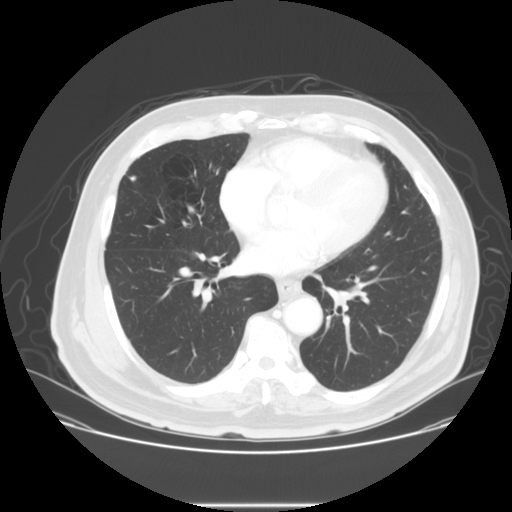
Axial chest CT slice 66 of 133 (counted from the lowest slice); 2.50 mm thick, image width 400 mm. Pulmonary nodule at left=128, top=175, right=137, bottom=182 (box = the union of the readers' outlines on this slice), outlined by three of the four readers; longest diameter on this slice 6.4 mm on average over the three outlines (5.9–7.4 mm). Ratings, by the readers' most common answer with dissent counted, for the whole nodule: texture 5/5 (solid) from all three readers; margin split among the readers: 3/5 (one), 4/5 (one), 5/5 (circumscribed) (one); sphericity split among the readers: 3/5 (ovoid) (one), 4/5 (one), 5/5 (round) (one); calcification central calcification by two of three readers, absent (one); internal structure soft tissue, all three readers agreeing; most readers (two of three) put subtlety at 3/5, others 5/5 (one); malignancy likelihood 2/5 by two of three readers; the rest gave 1/5 (one). Scale key (1–5): texture non-solid→solid, margin indistinct→circumscribed, sphericity linear→round, subtlety extremely subtle→obvious, malignancy likelihood highly unlikely→highly suspicious of cancer. Box edges are in pixels from the top-left corner of the image.
Scan settings: 140 kVp, STANDARD reconstruction kernel.